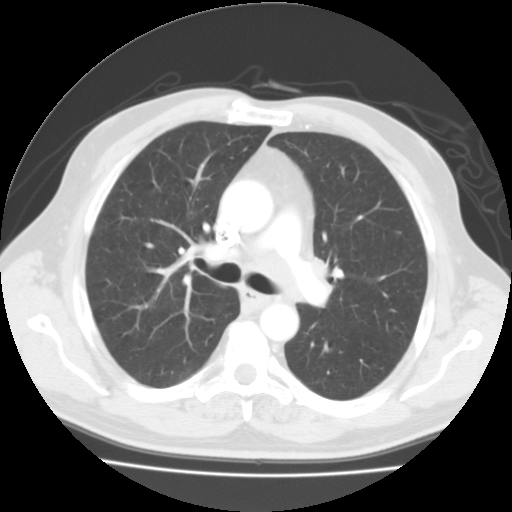
One axial slice (74 of 114, counting up from the lowest) of a chest CT acquired at 135 kVp with the FC01 kernel; the image is 364 mm wide and the slice is 3.00 mm thick.
Pulmonary nodule at left=215, top=304, right=225, bottom=313 (box = that reader's outline on this slice), outlined by one of the four readers; longest diameter on this slice 8.6 mm. Ratings by that reader, for the whole nodule: texture 1/5 (non-solid); margin 1/5 (indistinct); sphericity 5/5 (round); calcification absent; internal structure soft tissue; subtlety 1/5; malignancy likelihood 3/5. Scale key (1–5): texture non-solid→solid, margin indistinct→circumscribed, sphericity linear→round, subtlety extremely subtle→obvious, malignancy likelihood highly unlikely→highly suspicious of cancer. Box edges are in pixels from the top-left corner of the image.